Axial slice 56 of 148 of a chest CT (slice 1 is the lowest), reconstructed with the STANDARD kernel at 120 kVp; 2.50 mm slice thickness and 360 mm image width.
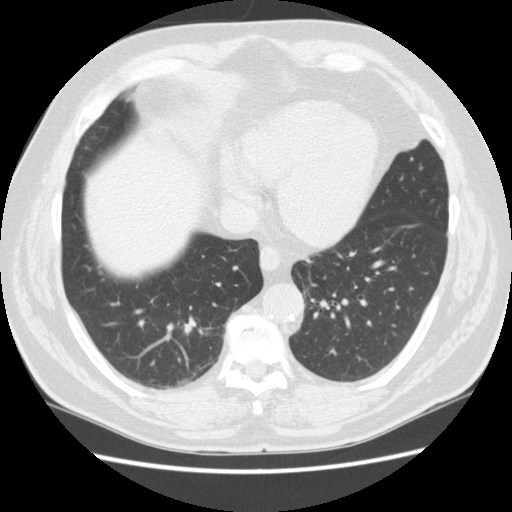
Pulmonary nodule, outlined by one of the four readers. Box on this slice left=98, top=270, right=103, bottom=275, that reader's outline on this slice; longest diameter on this slice 4.1 mm. That reader's ratings, for the whole nodule: texture 5/5 (solid); margin 5/5 (circumscribed); sphericity 5/5 (round); calcification absent; internal structure soft tissue; subtlety 5/5; malignancy likelihood 3/5. Scale key (1–5): texture non-solid→solid, margin indistinct→circumscribed, sphericity linear→round, subtlety extremely subtle→obvious, malignancy likelihood highly unlikely→highly suspicious of cancer. Box edges are in pixels from the top-left corner of the image.